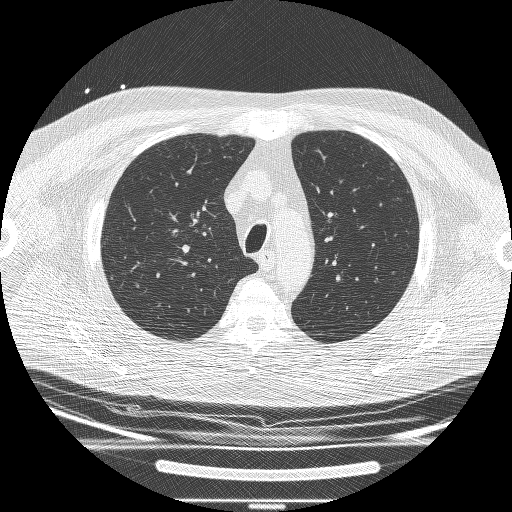
One axial slice (179 of 239, counting up from the lowest) of a chest CT acquired at 120 kVp with the BONE kernel; the image is 407 mm wide and the slice is 1.25 mm thick.
No nodule 3 mm or larger was outlined here by any reader.